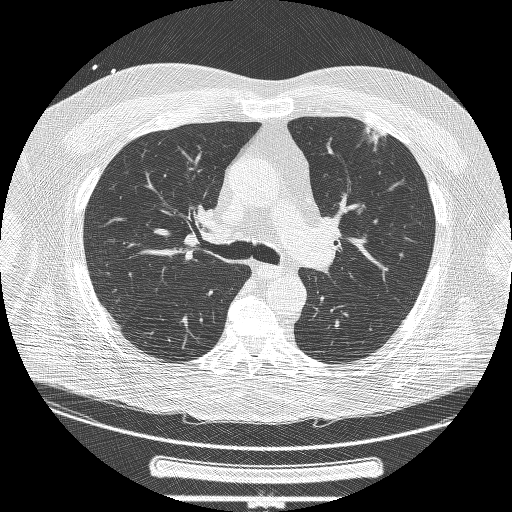
Axial chest CT slice 147 of 239 (counted from the lowest slice); tube voltage 120 kVp, convolution kernel BONE; slices 1.25 mm thick, image width 407 mm.
Pulmonary nodule at left=363, top=126, right=385, bottom=152 (box = the union of the readers' outlines on this slice), outlined by two of the four readers; longest diameter on this slice 18.7 mm on average over the two outlines (15.7–21.7 mm). The readers' prevailing ratings and who disagreed, for the whole nodule: texture split among the readers: 3/5 (part-solid) (one), 5/5 (solid) (one); margin split among the readers: 1/5 (indistinct) (one), 3/5 (one); sphericity split among the readers: 1/5 (linear) (one), 3/5 (ovoid) (one); calcification absent from both readers; internal structure soft tissue, both readers agreeing; subtlety 5/5, both readers agreeing; malignancy likelihood 5/5, both readers agreeing. Scale key (1–5): texture non-solid→solid, margin indistinct→circumscribed, sphericity linear→round, subtlety extremely subtle→obvious, malignancy likelihood highly unlikely→highly suspicious of cancer. Box edges are in pixels from the top-left corner of the image.